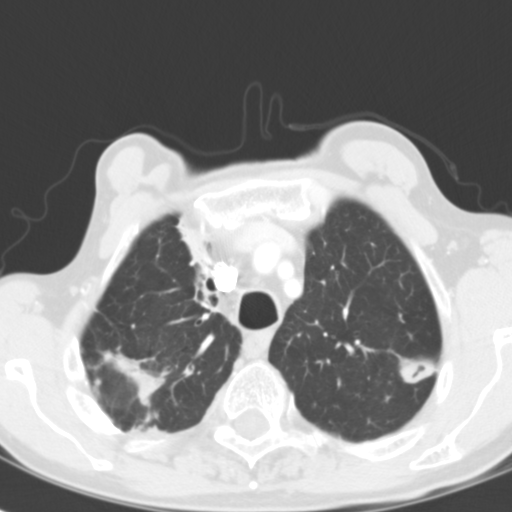
Slice 91/116 of a chest CT, counting up from the lowest; image width 280 mm, slice thickness 3.00 mm. Pulmonary nodule, outlined by all four readers. Box on this slice left=398, top=356, right=435, bottom=385, the union of the readers' outlines on this slice; the four outlines give a longest diameter on this slice between 20.2 and 21.0 mm. Ratings across the readers, for the whole nodule: texture from 3/5 (part-solid) to 5/5 (solid) across the four readers; margin from 3/5 to 5/5 (circumscribed) across the four readers; sphericity from 3/5 (ovoid) to 4/5 across the four readers; calcification absent from all four readers; internal structure: soft tissue (three), air (one); subtlety 5/5, all four readers agreeing; malignancy likelihood rated between 2 and 5 out of 5 by the four readers. Scale key (1–5): texture non-solid→solid, margin indistinct→circumscribed, sphericity linear→round, subtlety extremely subtle→obvious, malignancy likelihood highly unlikely→highly suspicious of cancer. Box edges are in pixels from the top-left corner of the image.
Scan settings: 120 kVp, B31f reconstruction kernel.